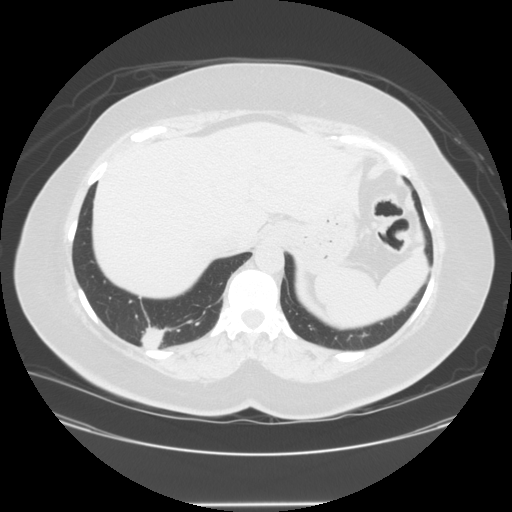
Axial chest CT slice 47 of 150 (counted from the lowest slice); tube voltage 120 kVp, convolution kernel STANDARD; slices 2.50 mm thick, image width 420 mm.
Pulmonary nodule, outlined by three of the four readers. Box on this slice left=138, top=328, right=161, bottom=347, the union of the readers' outlines on this slice; longest diameter on this slice 19.4 mm on average over the three outlines (17.6–20.7 mm). Ratings, by the readers' most common answer with dissent counted, for the whole nodule: texture 5/5 (solid) from all three readers; margin 4/5 by two of three readers; the rest gave 2/5 (one); sphericity split among the readers: 3/5 (ovoid) (one), 4/5 (one), 5/5 (round) (one); calcification absent from all three readers; internal structure soft tissue from all three readers; subtlety 5/5 from all three readers; malignancy likelihood 5/5 from all three readers. Scale key (1–5): texture non-solid→solid, margin indistinct→circumscribed, sphericity linear→round, subtlety extremely subtle→obvious, malignancy likelihood highly unlikely→highly suspicious of cancer. Box edges are in pixels from the top-left corner of the image.